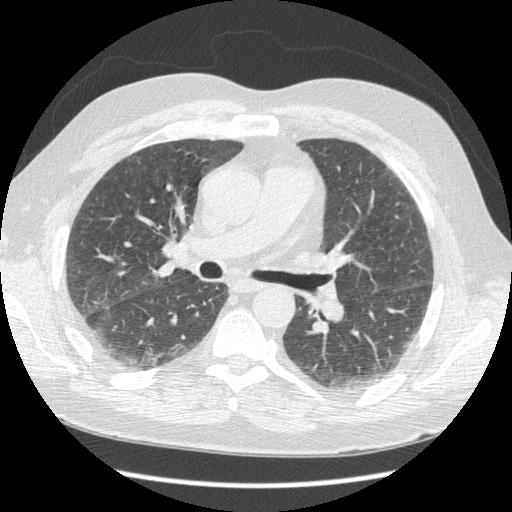
Slice 234/429 of a chest CT, counting up from the lowest; image width 360 mm, slice thickness 1.25 mm. This slice carries no reader outline of a nodule 3 mm or larger.
Scan settings: 120 kVp, STANDARD reconstruction kernel.